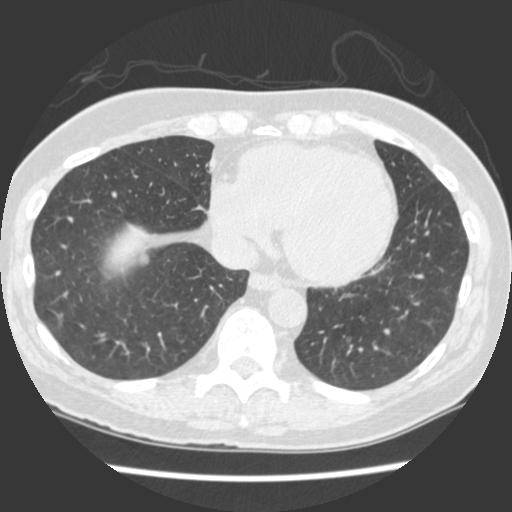
One axial slice (99 of 429, counting up from the lowest) of a chest CT acquired at 120 kVp with the STANDARD kernel; the image is 300 mm wide and the slice is 1.25 mm thick.
Pulmonary nodule, outlined by one of the four readers. Box on this slice left=139, top=255, right=149, bottom=265, that reader's outline on this slice; longest diameter on this slice 7.5 mm. Ratings by that reader, for the whole nodule: texture 4/5; margin 3/5; sphericity 5/5 (round); calcification absent; internal structure soft tissue; subtlety 3/5; malignancy likelihood 3/5. Scale key (1–5): texture non-solid→solid, margin indistinct→circumscribed, sphericity linear→round, subtlety extremely subtle→obvious, malignancy likelihood highly unlikely→highly suspicious of cancer. Box edges are in pixels from the top-left corner of the image.